Axial chest CT slice 205 of 290 (counted from the lowest slice); tube voltage 120 kVp, convolution kernel B; slices 2.00 mm thick, image width 327 mm.
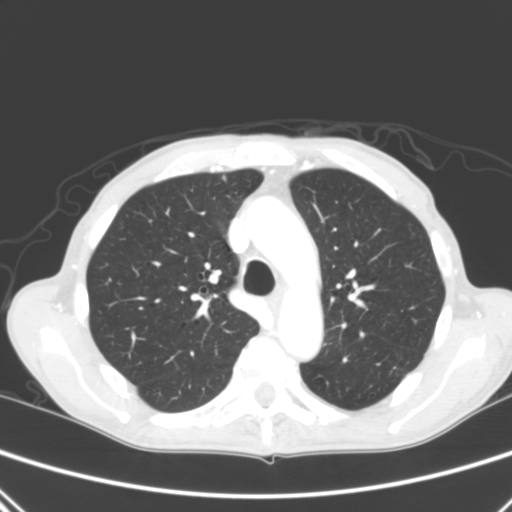
Pulmonary nodule at left=220, top=175, right=227, bottom=182 (box = the union of the readers' outlines on this slice), outlined by two of the four readers; longest diameter on this slice 5.2 mm on average over the two outlines (4.9–5.5 mm). The readers' prevailing ratings and who disagreed, for the whole nodule: texture 5/5 (solid) from both readers; margin 5/5 (circumscribed) from both readers; sphericity split among the readers: 4/5 (one), 5/5 (round) (one); calcification absent, both readers agreeing; internal structure soft tissue, both readers agreeing; subtlety split among the readers: 4/5 (one), 5/5 (one); malignancy likelihood split among the readers: 2/5 (one), 3/5 (one). Scale key (1–5): texture non-solid→solid, margin indistinct→circumscribed, sphericity linear→round, subtlety extremely subtle→obvious, malignancy likelihood highly unlikely→highly suspicious of cancer. Box edges are in pixels from the top-left corner of the image.